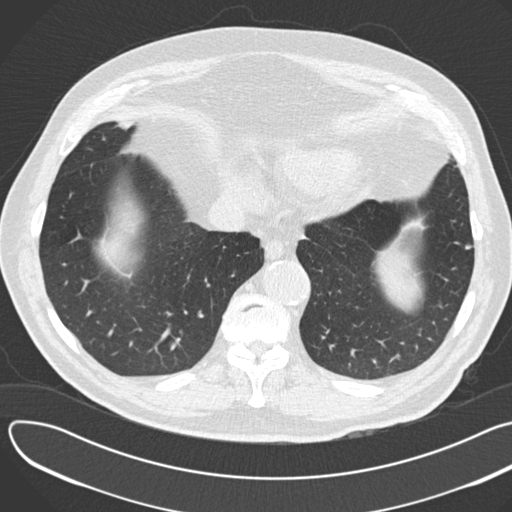
Axial chest CT slice 56 of 190 (counted from the lowest slice); 2.00 mm thick, image width 380 mm. Pulmonary nodule at left=465, top=244, right=472, bottom=250 (box = that reader's outline on this slice), outlined by one of the four readers; longest diameter on this slice 6.0 mm. That reader's ratings, for the whole nodule: texture 4/5; margin 4/5; sphericity 3/5 (ovoid); calcification absent; internal structure soft tissue; subtlety 3/5; malignancy likelihood 3/5. Scale key (1–5): texture non-solid→solid, margin indistinct→circumscribed, sphericity linear→round, subtlety extremely subtle→obvious, malignancy likelihood highly unlikely→highly suspicious of cancer. Box edges are in pixels from the top-left corner of the image.
Scan settings: 120 kVp, B30f reconstruction kernel.